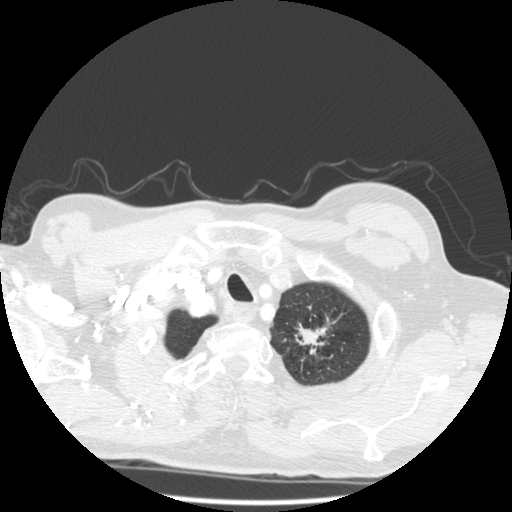
Axial slice 466 of 501 of a chest CT (slice 1 is the lowest), reconstructed with the STANDARD kernel at 140 kVp; 1.25 mm slice thickness and 360 mm image width.
Pulmonary nodule outlined by three of the four readers; box left=295, top=322, right=330, bottom=355 (the union of the readers' outlines on this slice); median longest diameter on this slice 19.7 mm (readers' outlines 15.6–27.4 mm). Median ratings and the readers' spread, for the whole nodule: median texture 5/5 (solid) (readers ranged 4/5 to 5/5 (solid)); margin 3/5 at the median of three readers, spread 1/5 (indistinct) to 5/5 (circumscribed); sphericity 3/5 (ovoid) at the median of three readers, spread 2/5 to 5/5 (round); calcification absent, all three readers agreeing; internal structure soft tissue, all three readers agreeing; subtlety 5/5 from all three readers; median malignancy likelihood 5/5 (readers ranged 4–5). Scale key (1–5): texture non-solid→solid, margin indistinct→circumscribed, sphericity linear→round, subtlety extremely subtle→obvious, malignancy likelihood highly unlikely→highly suspicious of cancer. Box edges are in pixels from the top-left corner of the image.